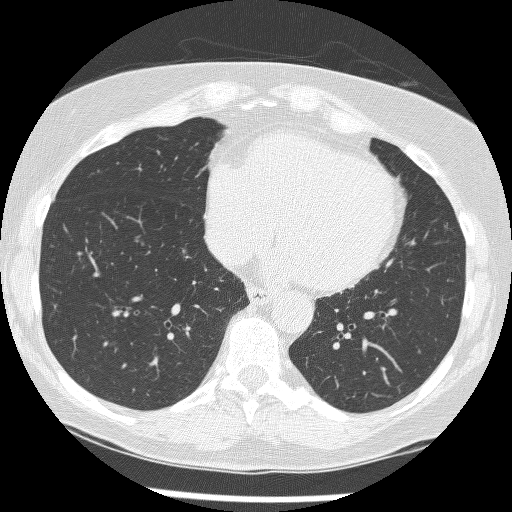
Axial chest CT slice 85 of 241 (counted from the lowest slice); tube voltage 120 kVp, convolution kernel BONE; slices 1.25 mm thick, image width 300 mm.
Pulmonary nodule at left=141, top=242, right=145, bottom=247 (box = that reader's outline on this slice), outlined by one of the four readers; longest diameter on this slice 3.8 mm. That reader's ratings, for the whole nodule: texture 5/5 (solid); margin 4/5; sphericity 4/5; calcification absent; internal structure soft tissue; subtlety 1/5; malignancy likelihood 3/5. Scale key (1–5): texture non-solid→solid, margin indistinct→circumscribed, sphericity linear→round, subtlety extremely subtle→obvious, malignancy likelihood highly unlikely→highly suspicious of cancer. Box edges are in pixels from the top-left corner of the image.